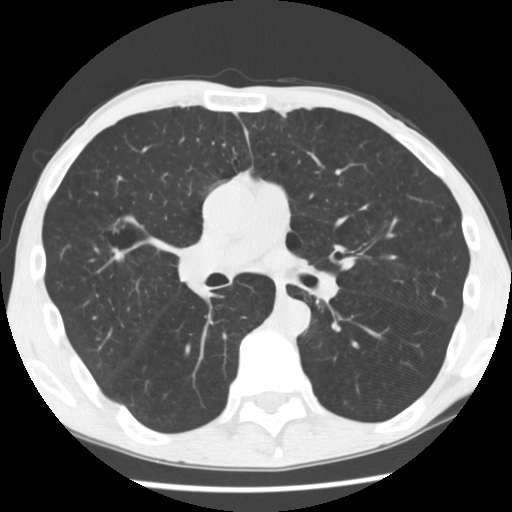
One axial slice (157 of 292, counting up from the lowest) of a chest CT acquired at 120 kVp with the STANDARD kernel; the image is 330 mm wide and the slice is 2.50 mm thick.
Pulmonary nodule outlined three times (the source holds two more outlines, not used), one of them on this slice; box left=110, top=218, right=125, bottom=261 (the one reader's outline on this slice); longest diameter on this slice 27.8 mm. Ratings, by the readers' most common answer with dissent counted, for the whole nodule: texture 5/5 (solid), all three readers agreeing; margin split among the readers: 2/5 (one), 3/5 (one), 4/5 (one); sphericity split among the readers: 2/5 (one), 3/5 (ovoid) (one), 4/5 (one); calcification absent, all three readers agreeing; internal structure soft tissue from all three readers; most readers (two of three) put subtlety at 4/5, others 5/5 (one); most readers (two of three) put malignancy likelihood at 5/5, others 3/5 (one). Scale key (1–5): texture non-solid→solid, margin indistinct→circumscribed, sphericity linear→round, subtlety extremely subtle→obvious, malignancy likelihood highly unlikely→highly suspicious of cancer. Box edges are in pixels from the top-left corner of the image.